One axial slice (400 of 541, counting up from the lowest) of a chest CT acquired at 120 kVp with the STANDARD kernel; the image is 300 mm wide and the slice is 1.25 mm thick.
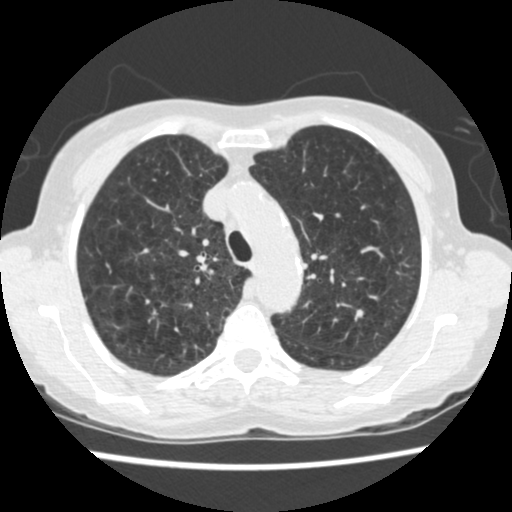
Pulmonary nodule, outlined by two of the four readers. Box on this slice left=356, top=309, right=364, bottom=317, the union of the readers' outlines on this slice; longest diameter on this slice 5.1 mm on average over the two outlines (5.0–5.2 mm). Ratings, by the readers' most common answer with dissent counted, for the whole nodule: texture 5/5 (solid) from both readers; margin 5/5 (circumscribed), both readers agreeing; sphericity split among the readers: 3/5 (ovoid) (one), 5/5 (round) (one); calcification split among the readers: absent (one), solid calcification (one); internal structure soft tissue from both readers; subtlety split among the readers: 2/5 (one), 5/5 (one); malignancy likelihood split among the readers: 1/5 (one), 3/5 (one). Scale key (1–5): texture non-solid→solid, margin indistinct→circumscribed, sphericity linear→round, subtlety extremely subtle→obvious, malignancy likelihood highly unlikely→highly suspicious of cancer. Box edges are in pixels from the top-left corner of the image.